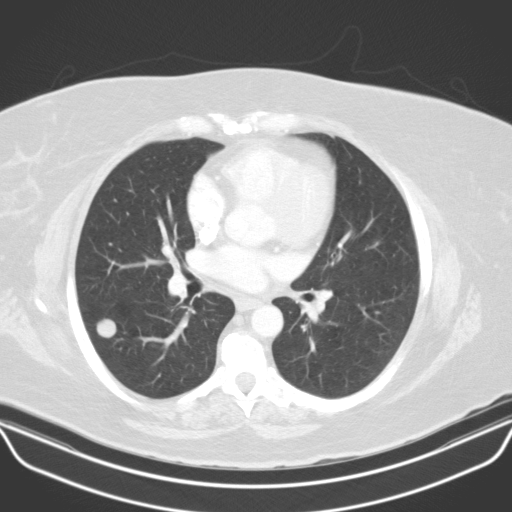
Axial chest CT slice 72 of 121 (counted from the lowest slice); tube voltage 130 kVp, convolution kernel B31s; slices 3.00 mm thick, image width 392 mm.
Pulmonary nodule outlined by all four readers; box left=96, top=318, right=117, bottom=339 (the union of the readers' outlines on this slice); longest diameter on this slice 16.9 mm on average over the four outlines (16.1–17.5 mm). Ratings, by the readers' most common answer with dissent counted, for the whole nodule: texture 5/5 (solid) from all four readers; most readers (three of four) put margin at 5/5 (circumscribed), others 4/5 (one); sphericity 5/5 (round), all four readers agreeing; calcification absent from all four readers; internal structure soft tissue, all four readers agreeing; subtlety 5/5 from all four readers; malignancy likelihood split among the readers: 3/5 (two), 4/5 (two). Scale key (1–5): texture non-solid→solid, margin indistinct→circumscribed, sphericity linear→round, subtlety extremely subtle→obvious, malignancy likelihood highly unlikely→highly suspicious of cancer. Box edges are in pixels from the top-left corner of the image.